Axial slice 400 of 481 of a chest CT (slice 1 is the lowest), reconstructed with the STANDARD kernel at 120 kVp; 1.25 mm slice thickness and 380 mm image width.
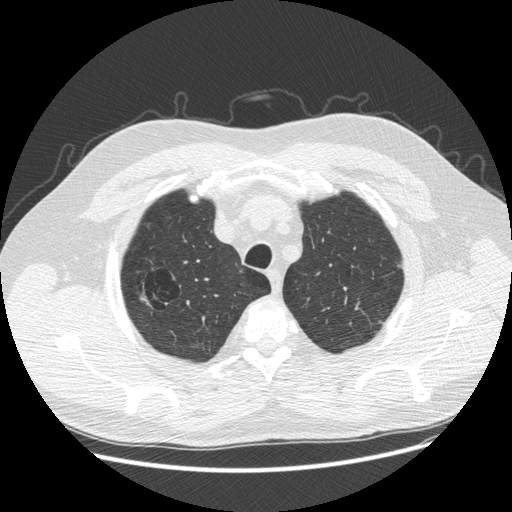
Pulmonary nodule at left=141, top=293, right=147, bottom=301 (box = the one reader's outline on this slice), outlined by two of the four readers, one of them on this slice; longest diameter on this slice 6.6 mm. Ratings, median across the readers with their spread, for the whole nodule: texture 1/5 (non-solid) from both readers; margin 1.5/5 at the median of two readers, spread 1/5 (indistinct) to 2/5; sphericity 4/5 at the median of two readers, spread 3/5 (ovoid) to 5/5 (round); calcification absent, both readers agreeing; internal structure soft tissue from both readers; subtlety 1.5/5 at the median of two readers, spread 1–2; malignancy likelihood 3/5 at the median of two readers, spread 2–4. Scale key (1–5): texture non-solid→solid, margin indistinct→circumscribed, sphericity linear→round, subtlety extremely subtle→obvious, malignancy likelihood highly unlikely→highly suspicious of cancer. Box edges are in pixels from the top-left corner of the image.